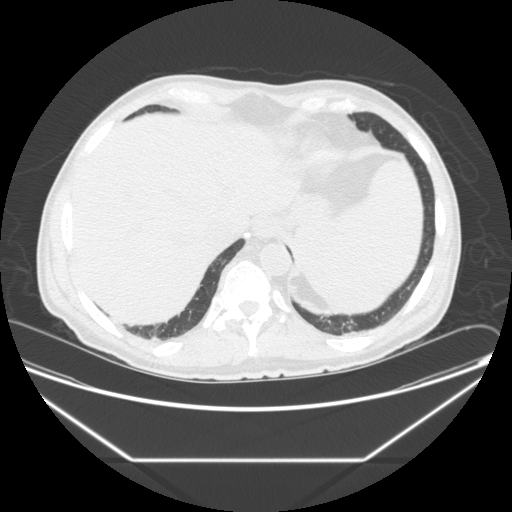
One axial slice (51 of 251, counting up from the lowest) of a chest CT acquired at 120 kVp with the STANDARD kernel; the image is 414 mm wide and the slice is 1.25 mm thick.
Pulmonary nodule, outlined by one of the four readers. Box on this slice left=244, top=232, right=250, bottom=238, that reader's outline on this slice; longest diameter on this slice 5.4 mm. Ratings by that reader, for the whole nodule: texture 5/5 (solid); margin 5/5 (circumscribed); sphericity 5/5 (round); calcification solid calcification; internal structure soft tissue; subtlety 5/5; malignancy likelihood 1/5. Scale key (1–5): texture non-solid→solid, margin indistinct→circumscribed, sphericity linear→round, subtlety extremely subtle→obvious, malignancy likelihood highly unlikely→highly suspicious of cancer. Box edges are in pixels from the top-left corner of the image.